Chest CT, axial plane, 120 kVp, kernel BONE. Slice 146/291 from the bottom of the scan; thickness 1.25 mm; image width 420 mm.
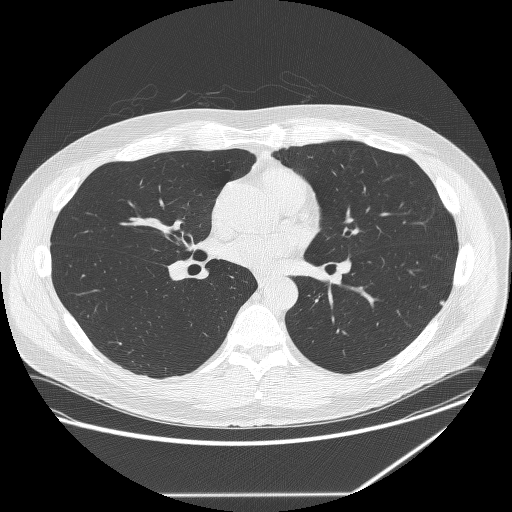
Pulmonary nodule, outlined by two of the four readers. Box on this slice left=439, top=300, right=444, bottom=306, the union of the readers' outlines on this slice; the two outlines give a longest diameter on this slice between 4.4 and 5.5 mm. The readers' ratings, as ranges where they differ, for the whole nodule: texture from 3/5 (part-solid) to 5/5 (solid) across the two readers; margin from 3/5 to 5/5 (circumscribed) across the two readers; sphericity from 3/5 (ovoid) to 4/5 across the two readers; calcification absent from both readers; internal structure soft tissue from both readers; subtlety rated between 1 and 4 out of 5 by the two readers; malignancy likelihood from 2/5 to 3/5 across the two readers. Scale key (1–5): texture non-solid→solid, margin indistinct→circumscribed, sphericity linear→round, subtlety extremely subtle→obvious, malignancy likelihood highly unlikely→highly suspicious of cancer. Box edges are in pixels from the top-left corner of the image.